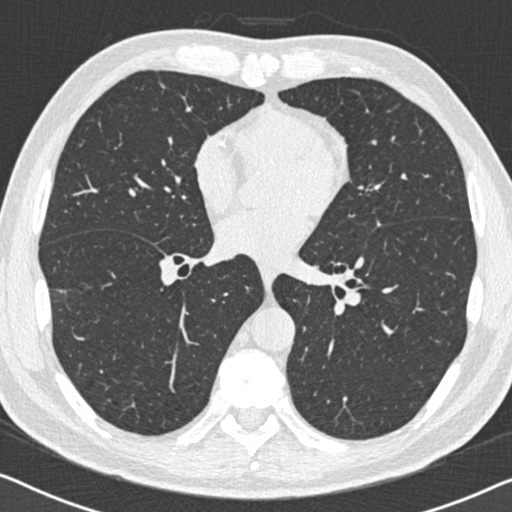
Axial slice 288 of 558 of a chest CT (slice 1 is the lowest), reconstructed with the B30f kernel at 120 kVp; 0.75 mm slice thickness and 332 mm image width.
Two pulmonary nodules are outlined on this slice; from the image's left to its right: (1) Pulmonary nodule, outlined by all four readers, three of them on this slice. Box on this slice left=58, top=290, right=66, bottom=295, the union of the readers' outlines on this slice; median longest diameter on this slice 4.9 mm (readers' outlines 0.9–6.1 mm). Ratings, median across the readers with their spread, for the whole nodule: texture 4.5/5 at the median of four readers, spread 3/5 (part-solid) to 5/5 (solid); median margin 3/5 (readers ranged 1/5 (indistinct) to 4/5); sphericity 3/5 (ovoid) at the median of four readers, spread 2/5 to 4/5; calcification absent from all four readers; internal structure soft tissue from all four readers; median subtlety 5/5 (readers ranged 4–5); median malignancy likelihood 4/5 (readers ranged 4–5). (2) Pulmonary nodule outlined by two of the four readers; box left=160, top=83, right=165, bottom=88 (the union of the readers' outlines on this slice); longest diameter on this slice 3.7 mm on average over the two outlines (2.8–4.6 mm). The readers' prevailing ratings and who disagreed, for the whole nodule: texture split among the readers: 4/5 (one), 5/5 (solid) (one); margin split among the readers: 3/5 (one), 4/5 (one); sphericity split among the readers: 3/5 (ovoid) (one), 4/5 (one); calcification absent, both readers agreeing; internal structure soft tissue, both readers agreeing; subtlety split among the readers: 3/5 (one), 5/5 (one); malignancy likelihood split among the readers: 2/5 (one), 3/5 (one). Scale key (1–5): texture non-solid→solid, margin indistinct→circumscribed, sphericity linear→round, subtlety extremely subtle→obvious, malignancy likelihood highly unlikely→highly suspicious of cancer. Box edges are in pixels from the top-left corner of the image.